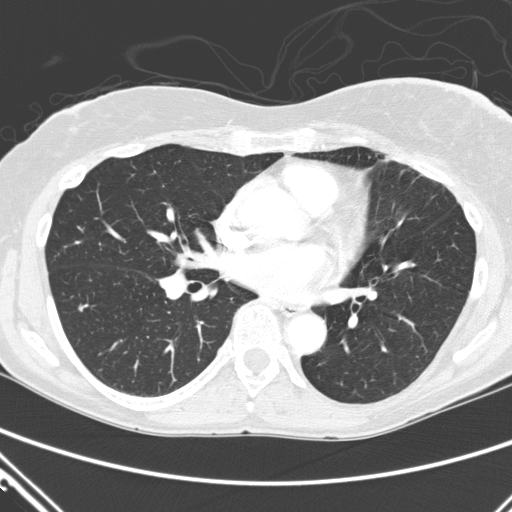
Chest CT, axial plane, 120 kVp, kernel D. Slice 258/411 from the bottom of the scan; thickness 2.00 mm; image width 335 mm.
Pulmonary nodule, outlined by two of the four readers. Box on this slice left=78, top=305, right=84, bottom=312, the union of the readers' outlines on this slice; median longest diameter on this slice 4.3 mm (readers' outlines 3.3–5.3 mm). Ratings, median across the readers with their spread, for the whole nodule: median texture 4.5/5 (readers ranged 4/5 to 5/5 (solid)); median margin 4.5/5 (readers ranged 4/5 to 5/5 (circumscribed)); sphericity 4/5, both readers agreeing; calcification absent, both readers agreeing; internal structure soft tissue, both readers agreeing; median subtlety 2/5 (readers ranged 1–3); median malignancy likelihood 2.5/5 (readers ranged 1–4). Scale key (1–5): texture non-solid→solid, margin indistinct→circumscribed, sphericity linear→round, subtlety extremely subtle→obvious, malignancy likelihood highly unlikely→highly suspicious of cancer. Box edges are in pixels from the top-left corner of the image.